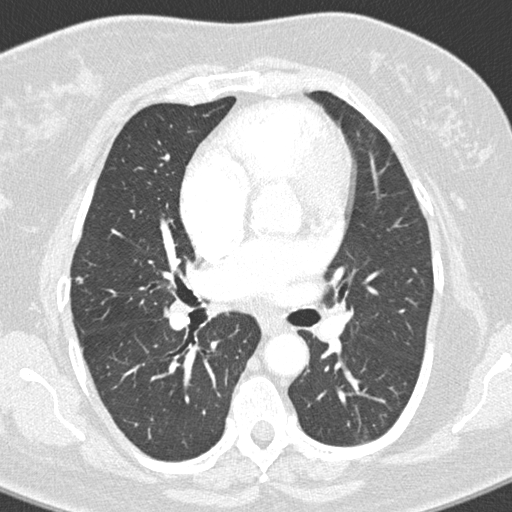
Chest CT, axial plane, 120 kVp, kernel B45f. Slice 169/298 from the bottom of the scan; thickness 1.00 mm; image width 280 mm.
Pulmonary nodule outlined by three of the four readers; box left=75, top=276, right=84, bottom=285 (the union of the readers' outlines on this slice); the three outlines give a longest diameter on this slice between 5.0 and 5.5 mm. The readers' ratings, as ranges where they differ, for the whole nodule: texture from 4/5 to 5/5 (solid) across the three readers; margin from 3/5 to 4/5 across the three readers; sphericity from 3/5 (ovoid) to 4/5 across the three readers; calcification absent from all three readers; internal structure soft tissue, all three readers agreeing; subtlety rated between 3 and 4 out of 5 by the three readers; malignancy likelihood rated between 2 and 3 out of 5 by the three readers. Scale key (1–5): texture non-solid→solid, margin indistinct→circumscribed, sphericity linear→round, subtlety extremely subtle→obvious, malignancy likelihood highly unlikely→highly suspicious of cancer. Box edges are in pixels from the top-left corner of the image.